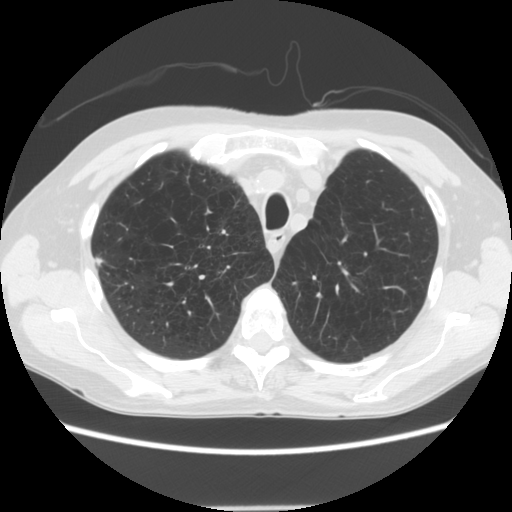
Axial slice 117 of 143 of a chest CT (slice 1 is the lowest), reconstructed with the STANDARD kernel at 120 kVp; 2.50 mm slice thickness and 360 mm image width.
Pulmonary nodule at left=94, top=257, right=103, bottom=267 (box = the union of the readers' outlines on this slice), outlined by two of the four readers; longest diameter on this slice 6.3–8.0 mm across the two outlines. Ratings across the readers, for the whole nodule: texture from 2/5 to 5/5 (solid) across the two readers; margin from 1/5 (indistinct) to 4/5 across the two readers; sphericity from 3/5 (ovoid) to 4/5 across the two readers; calcification absent, both readers agreeing; internal structure soft tissue, both readers agreeing; subtlety from 3/5 to 4/5 across the two readers; malignancy likelihood from 1/5 to 4/5 across the two readers. Scale key (1–5): texture non-solid→solid, margin indistinct→circumscribed, sphericity linear→round, subtlety extremely subtle→obvious, malignancy likelihood highly unlikely→highly suspicious of cancer. Box edges are in pixels from the top-left corner of the image.